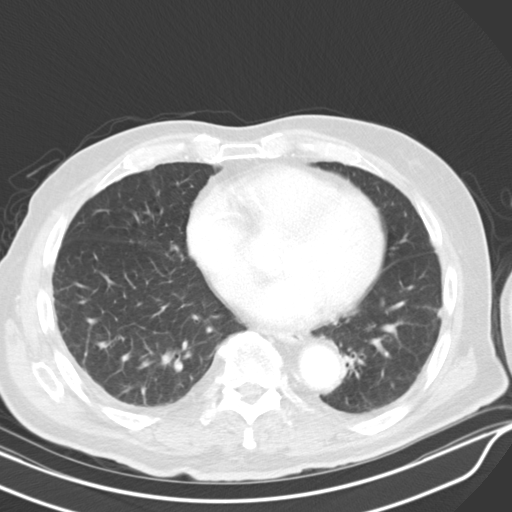
Axial slice 219 of 319 of a chest CT (slice 1 is the lowest), reconstructed with the B30s kernel at 130 kVp; 4.00 mm slice thickness and 373 mm image width.
Pulmonary nodule outlined by one of the four readers; box left=170, top=244, right=178, bottom=251 (that reader's outline on this slice); longest diameter on this slice 7.2 mm. That reader's ratings, for the whole nodule: texture 5/5 (solid); margin 2/5; sphericity 4/5; calcification absent; internal structure soft tissue; subtlety 5/5; malignancy likelihood 2/5. Scale key (1–5): texture non-solid→solid, margin indistinct→circumscribed, sphericity linear→round, subtlety extremely subtle→obvious, malignancy likelihood highly unlikely→highly suspicious of cancer. Box edges are in pixels from the top-left corner of the image.